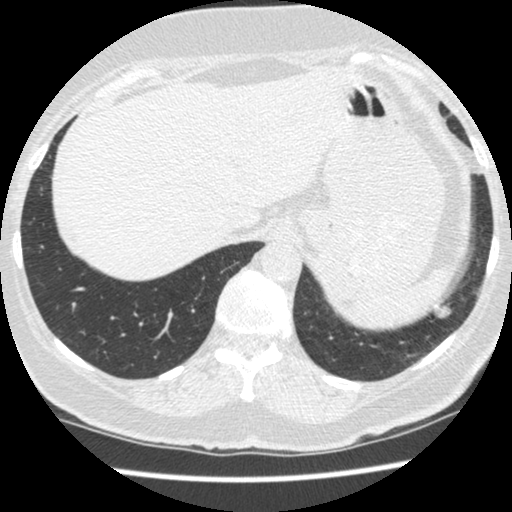
Slice 92/481 of a chest CT, counting up from the lowest; image width 310 mm, slice thickness 1.25 mm. Pulmonary nodule outlined by all four readers; box left=433, top=304, right=452, bottom=318 (the union of the readers' outlines on this slice); longest diameter on this slice 11.1 mm on average over the four outlines (10.1–11.8 mm). Ratings, by the readers' most common answer with dissent counted, for the whole nodule: texture 5/5 (solid), all four readers agreeing; margin split among the readers: 4/5 (two), 5/5 (circumscribed) (two); sphericity 4/5 by three of four readers; the rest gave 5/5 (round) (one); calcification absent, all four readers agreeing; internal structure soft tissue, all four readers agreeing; subtlety 5/5 by three of four readers; the rest gave 4/5 (one); malignancy likelihood split among the readers: 2/5 (one), 3/5 (one), 4/5 (one), 5/5 (one). Scale key (1–5): texture non-solid→solid, margin indistinct→circumscribed, sphericity linear→round, subtlety extremely subtle→obvious, malignancy likelihood highly unlikely→highly suspicious of cancer. Box edges are in pixels from the top-left corner of the image.
Tube voltage 120 kVp; convolution kernel STANDARD.